Axial chest CT slice 218 of 383 (counted from the lowest slice); tube voltage 120 kVp, convolution kernel B45f; slices 1.00 mm thick, image width 340 mm.
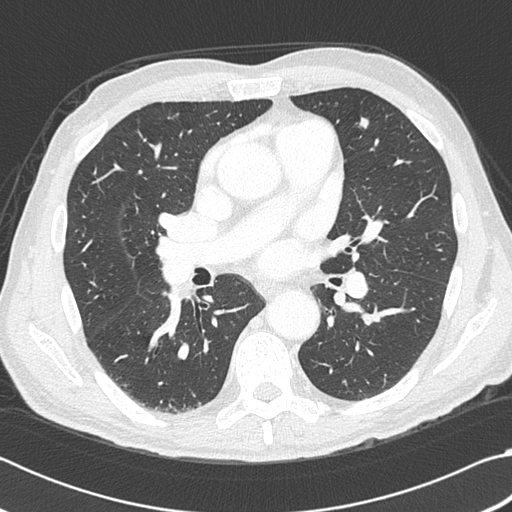
Pulmonary nodule outlined by all four readers; box left=359, top=116, right=371, bottom=129 (the union of the readers' outlines on this slice); longest diameter on this slice 7.4–9.5 mm across the four outlines. Ratings across the readers, for the whole nodule: texture 5/5 (solid) from all four readers; margin from 4/5 to 5/5 (circumscribed) across the four readers; sphericity from 3/5 (ovoid) to 5/5 (round) across the four readers; calcification absent from all four readers; internal structure soft tissue from all four readers; subtlety 4–5/5 (the readers disagree); malignancy likelihood 2–5/5 (the readers disagree). Scale key (1–5): texture non-solid→solid, margin indistinct→circumscribed, sphericity linear→round, subtlety extremely subtle→obvious, malignancy likelihood highly unlikely→highly suspicious of cancer. Box edges are in pixels from the top-left corner of the image.